One axial slice (91 of 127, counting up from the lowest) of a chest CT acquired at 120 kVp with the STANDARD kernel; the image is 380 mm wide and the slice is 2.50 mm thick.
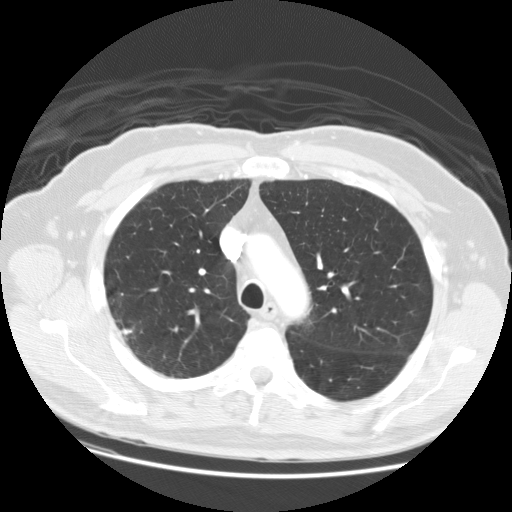
Pulmonary nodule, outlined by all four readers. Box on this slice left=121, top=329, right=132, bottom=335, the union of the readers' outlines on this slice; longest diameter on this slice 3.3–7.7 mm across the four outlines. Ratings across the readers, for the whole nodule: texture 5/5 (solid), all four readers agreeing; margin 5/5 (circumscribed) from all four readers; sphericity from 3/5 (ovoid) to 5/5 (round) across the four readers; calcification: solid calcification (three), absent (one); internal structure soft tissue, all four readers agreeing; subtlety from 4/5 to 5/5 across the four readers; malignancy likelihood 1–2/5 (the readers disagree). Scale key (1–5): texture non-solid→solid, margin indistinct→circumscribed, sphericity linear→round, subtlety extremely subtle→obvious, malignancy likelihood highly unlikely→highly suspicious of cancer. Box edges are in pixels from the top-left corner of the image.